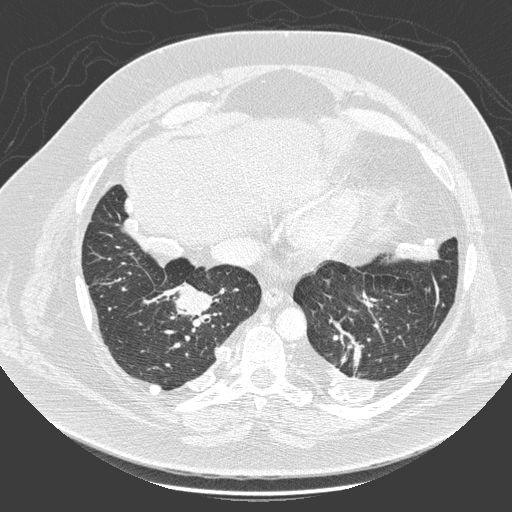
One axial slice (71 of 280, counting up from the lowest) of a chest CT acquired at 140 kVp with the D kernel; the image is 410 mm wide and the slice is 1.00 mm thick.
Pulmonary nodule at left=175, top=287, right=218, bottom=316 (box = that reader's outline on this slice), outlined by one of the four readers; longest diameter on this slice 34.5 mm. That reader's ratings, for the whole nodule: texture 5/5 (solid); margin 4/5; sphericity 5/5 (round); calcification non-central calcification; internal structure soft tissue; subtlety 5/5; malignancy likelihood 5/5. Scale key (1–5): texture non-solid→solid, margin indistinct→circumscribed, sphericity linear→round, subtlety extremely subtle→obvious, malignancy likelihood highly unlikely→highly suspicious of cancer. Box edges are in pixels from the top-left corner of the image.